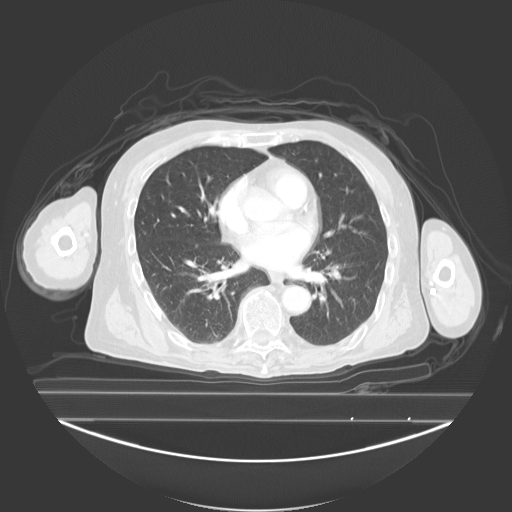
Axial slice 115 of 278 of a chest CT (slice 1 is the lowest), reconstructed with the B40s kernel at 130 kVp; 3.00 mm slice thickness and 500 mm image width.
Pulmonary nodule, outlined by three of the four readers. Box on this slice left=195, top=244, right=199, bottom=248, the union of the readers' outlines on this slice; the three outlines give a longest diameter on this slice of 4.9 mm. Ratings across the readers, for the whole nodule: texture from 1/5 (non-solid) to 5/5 (solid) across the three readers; margin from 3/5 to 5/5 (circumscribed) across the three readers; sphericity 5/5 (round) from all three readers; calcification absent, all three readers agreeing; internal structure soft tissue from all three readers; subtlety rated between 2 and 4 out of 5 by the three readers; malignancy likelihood from 2/5 to 3/5 across the three readers. Scale key (1–5): texture non-solid→solid, margin indistinct→circumscribed, sphericity linear→round, subtlety extremely subtle→obvious, malignancy likelihood highly unlikely→highly suspicious of cancer. Box edges are in pixels from the top-left corner of the image.